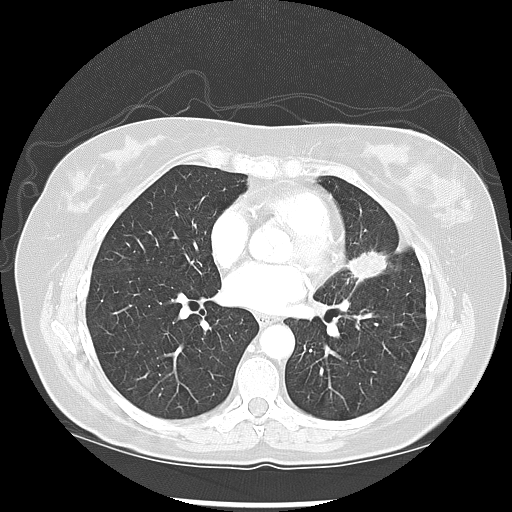
One axial slice (69 of 133, counting up from the lowest) of a chest CT acquired at 120 kVp with the LUNG kernel; the image is 360 mm wide and the slice is 2.50 mm thick.
Pulmonary nodule, outlined by three of the four readers. Box on this slice left=339, top=250, right=394, bottom=285, the union of the readers' outlines on this slice; median longest diameter on this slice 30.5 mm (readers' outlines 25.8–40.3 mm). Ratings, median across the readers with their spread, for the whole nodule: texture 5/5 (solid) from all three readers; median margin 4/5 (readers ranged 3/5 to 4/5); sphericity 3/5 (ovoid), all three readers agreeing; calcification absent, all three readers agreeing; internal structure soft tissue from all three readers; subtlety 5/5 from all three readers; malignancy likelihood 5/5, all three readers agreeing. Scale key (1–5): texture non-solid→solid, margin indistinct→circumscribed, sphericity linear→round, subtlety extremely subtle→obvious, malignancy likelihood highly unlikely→highly suspicious of cancer. Box edges are in pixels from the top-left corner of the image.